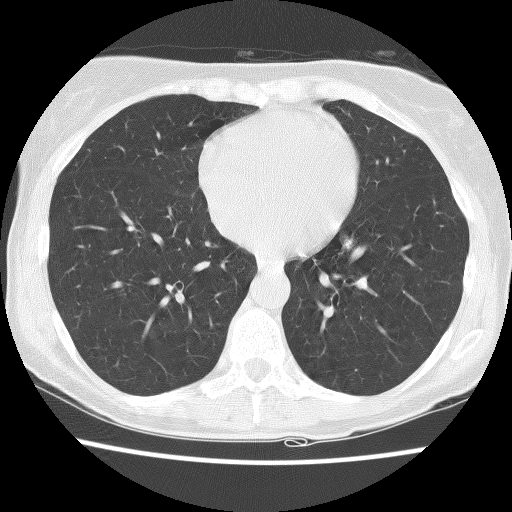
Axial chest CT slice 54 of 130 (counted from the lowest slice); tube voltage 140 kVp, convolution kernel BONE; slices 2.50 mm thick, image width 305 mm.
No nodule of 3 mm or larger was outlined by any of the four readers on this slice.